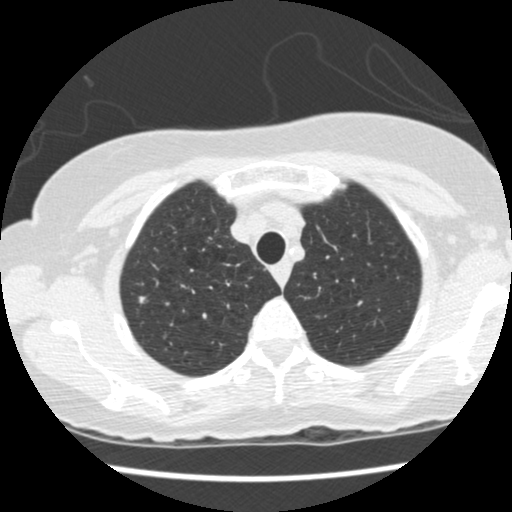
Axial chest CT slice 382 of 458 (counted from the lowest slice); 1.25 mm thick, image width 300 mm. Pulmonary nodule outlined by all four readers; box left=138, top=296, right=147, bottom=304 (the union of the readers' outlines on this slice); median longest diameter on this slice 5.1 mm (readers' outlines 4.6–6.3 mm). Median ratings and the readers' spread, for the whole nodule: texture 4.5/5 at the median of four readers, spread 4/5 to 5/5 (solid); median margin 3.5/5 (readers ranged 3/5 to 4/5); median sphericity 4/5 (readers ranged 4/5 to 5/5 (round)); calcification absent from all four readers; internal structure soft tissue, all four readers agreeing; subtlety 3.5/5 at the median of four readers, spread 3–5; malignancy likelihood 2.5/5 at the median of four readers, spread 2–4. Scale key (1–5): texture non-solid→solid, margin indistinct→circumscribed, sphericity linear→round, subtlety extremely subtle→obvious, malignancy likelihood highly unlikely→highly suspicious of cancer. Box edges are in pixels from the top-left corner of the image.
Scan settings: 120 kVp, STANDARD reconstruction kernel.